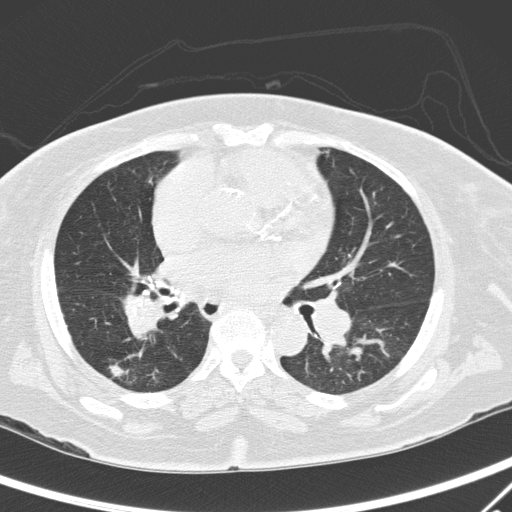
Axial chest CT slice 158 of 295 (counted from the lowest slice); 2.00 mm thick, image width 349 mm. Pulmonary nodule outlined by one of the four readers; box left=107, top=359, right=159, bottom=385 (that reader's outline on this slice); longest diameter on this slice 36.7 mm. Ratings by that reader, for the whole nodule: texture 4/5; margin 1/5 (indistinct); sphericity 3/5 (ovoid); calcification absent; internal structure soft tissue; subtlety 5/5; malignancy likelihood 5/5. Scale key (1–5): texture non-solid→solid, margin indistinct→circumscribed, sphericity linear→round, subtlety extremely subtle→obvious, malignancy likelihood highly unlikely→highly suspicious of cancer. Box edges are in pixels from the top-left corner of the image.
Acquired at 120 kVp and reconstructed with the D kernel.